Axial slice 61 of 126 of a chest CT (slice 1 is the lowest), reconstructed with the FC01 kernel at 135 kVp; 3.00 mm slice thickness and 298 mm image width.
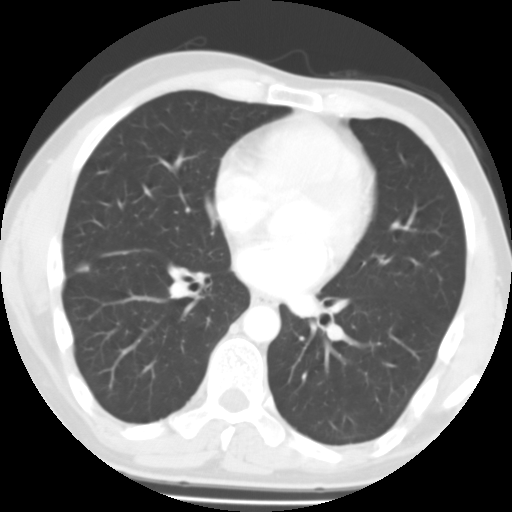
Pulmonary nodule outlined by three of the four readers, two of them on this slice; box left=76, top=264, right=89, bottom=272 (the union of the readers' outlines on this slice); median longest diameter on this slice 7.7 mm (readers' outlines 7.1–8.3 mm). Median ratings and the readers' spread, for the whole nodule: texture 5/5 (solid) from all three readers; margin 4/5, all three readers agreeing; sphericity 4/5 at the median of three readers, spread 3/5 (ovoid) to 4/5; calcification: central calcification (two), solid calcification (one); internal structure soft tissue, all three readers agreeing; median subtlety 4/5 (readers ranged 4–5); malignancy likelihood 1/5 from all three readers. Scale key (1–5): texture non-solid→solid, margin indistinct→circumscribed, sphericity linear→round, subtlety extremely subtle→obvious, malignancy likelihood highly unlikely→highly suspicious of cancer. Box edges are in pixels from the top-left corner of the image.